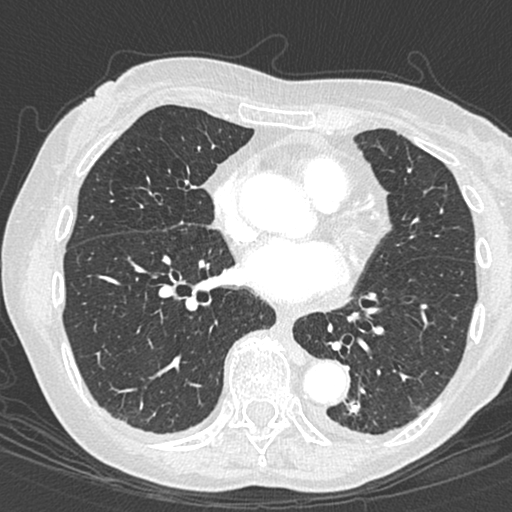
Axial slice 148 of 301 of a chest CT (slice 1 is the lowest), reconstructed with the B45f kernel at 120 kVp; 1.00 mm slice thickness and 280 mm image width.
Pulmonary nodule, outlined by three of the four readers. Box on this slice left=348, top=401, right=361, bottom=414, the union of the readers' outlines on this slice; longest diameter on this slice 5.3 mm on average over the three outlines (3.1–8.2 mm). The readers' prevailing ratings and who disagreed, for the whole nodule: texture 5/5 (solid), all three readers agreeing; most readers (two of three) put margin at 5/5 (circumscribed), others 3/5 (one); sphericity split among the readers: 3/5 (ovoid) (one), 4/5 (one), 5/5 (round) (one); calcification solid calcification by two of three readers, central calcification (one); internal structure soft tissue, all three readers agreeing; most readers (two of three) put subtlety at 5/5, others 4/5 (one); malignancy likelihood 1/5 from all three readers. Scale key (1–5): texture non-solid→solid, margin indistinct→circumscribed, sphericity linear→round, subtlety extremely subtle→obvious, malignancy likelihood highly unlikely→highly suspicious of cancer. Box edges are in pixels from the top-left corner of the image.